Chest CT, axial plane, 135 kVp, kernel FC01. Slice 60/100 from the bottom of the scan; thickness 3.00 mm; image width 276 mm.
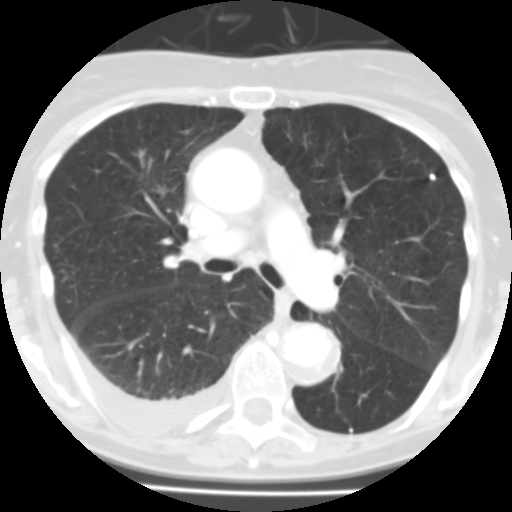
Pulmonary nodule at left=429, top=174, right=436, bottom=180 (box = that reader's outline on this slice), outlined by one of the four readers; longest diameter on this slice 4.2 mm. Ratings by that reader, for the whole nodule: texture 5/5 (solid); margin 5/5 (circumscribed); sphericity 3/5 (ovoid); calcification solid calcification; internal structure soft tissue; subtlety 4/5; malignancy likelihood 1/5. Scale key (1–5): texture non-solid→solid, margin indistinct→circumscribed, sphericity linear→round, subtlety extremely subtle→obvious, malignancy likelihood highly unlikely→highly suspicious of cancer. Box edges are in pixels from the top-left corner of the image.